One axial slice (80 of 118, counting up from the lowest) of a chest CT acquired at 120 kVp with the B31f kernel; the image is 342 mm wide and the slice is 3.00 mm thick.
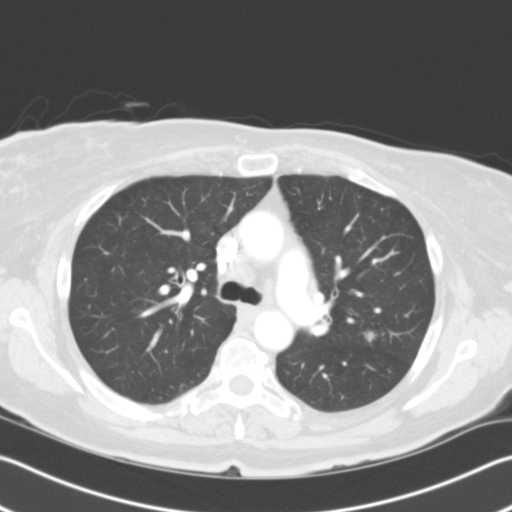
Pulmonary nodule outlined by all four readers; box left=365, top=330, right=376, bottom=343 (the union of the readers' outlines on this slice); longest diameter on this slice 7.3 mm on average over the four outlines (6.3–8.3 mm). The readers' prevailing ratings and who disagreed, for the whole nodule: texture 5/5 (solid) from all four readers; most readers (three of four) put margin at 5/5 (circumscribed), others 4/5 (one); sphericity 5/5 (round) by three of four readers; the rest gave 3/5 (ovoid) (one); calcification absent from all four readers; internal structure soft tissue by three of four readers, air (one); subtlety 4/5 by two of four readers; the rest gave 3/5 (one), 5/5 (one); malignancy likelihood 4/5 by two of four readers; the rest gave 2/5 (one), 3/5 (one). Scale key (1–5): texture non-solid→solid, margin indistinct→circumscribed, sphericity linear→round, subtlety extremely subtle→obvious, malignancy likelihood highly unlikely→highly suspicious of cancer. Box edges are in pixels from the top-left corner of the image.